One axial slice (64 of 147, counting up from the lowest) of a chest CT acquired at 120 kVp with the STANDARD kernel; the image is 360 mm wide and the slice is 2.50 mm thick.
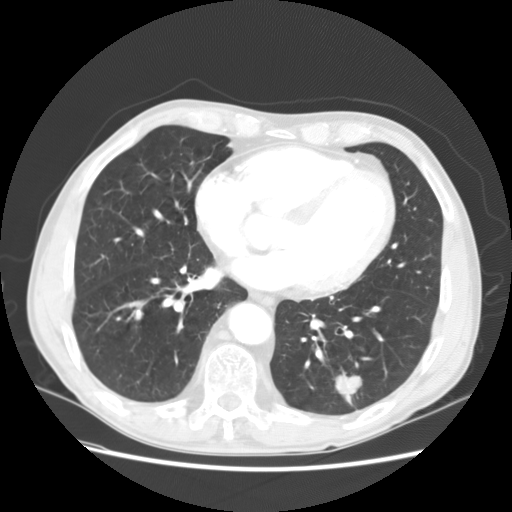
Two pulmonary nodules on this slice, listed from the image's left to its right. (1) Pulmonary nodule outlined by all four readers, three of them on this slice; box left=134, top=309, right=143, bottom=321 (the union of the readers' outlines on this slice); longest diameter on this slice 7.8 mm on average over the three outlines (7.2–8.2 mm). The readers' prevailing ratings and who disagreed, for the whole nodule: texture 5/5 (solid) from all four readers; margin 5/5 (circumscribed), all four readers agreeing; sphericity split among the readers: 4/5 (two), 5/5 (round) (two); calcification solid calcification by three of four readers, absent (one); internal structure soft tissue from all four readers; subtlety 4/5 by two of four readers; the rest gave 3/5 (one), 5/5 (one); malignancy likelihood 1/5 by three of four readers; the rest gave 3/5 (one). (2) Pulmonary nodule outlined by all four readers; box left=334, top=371, right=363, bottom=405 (the union of the readers' outlines on this slice); median longest diameter on this slice 21.2 mm (readers' outlines 19.6–24.7 mm). Median ratings and the readers' spread, for the whole nodule: median texture 5/5 (solid) (readers ranged 3/5 (part-solid) to 5/5 (solid)); margin 4/5 at the median of four readers, spread 2/5 to 5/5 (circumscribed); sphericity 4.5/5 at the median of four readers, spread 3/5 (ovoid) to 5/5 (round); calcification absent, all four readers agreeing; internal structure soft tissue, all four readers agreeing; subtlety 5/5, all four readers agreeing; median malignancy likelihood 4/5 (readers ranged 3–5). Scale key (1–5): texture non-solid→solid, margin indistinct→circumscribed, sphericity linear→round, subtlety extremely subtle→obvious, malignancy likelihood highly unlikely→highly suspicious of cancer. Box edges are in pixels from the top-left corner of the image.